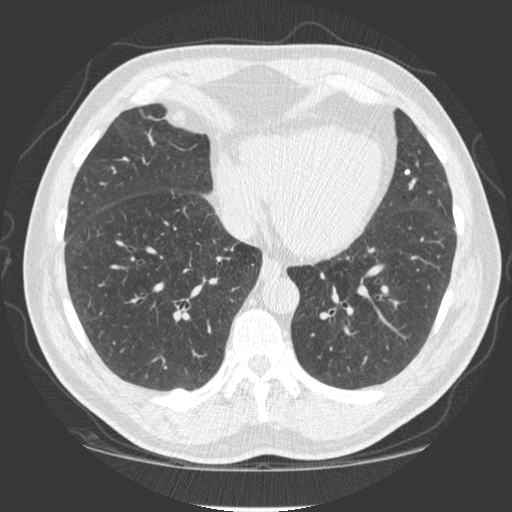
Axial chest CT slice 66 of 241 (counted from the lowest slice); 1.25 mm thick, image width 350 mm. Pulmonary nodule, outlined by one of the four readers. Box on this slice left=405, top=170, right=410, bottom=175, that reader's outline on this slice; longest diameter on this slice 4.4 mm. Ratings by that reader, for the whole nodule: texture 5/5 (solid); margin 5/5 (circumscribed); sphericity 3/5 (ovoid); calcification solid calcification; internal structure soft tissue; subtlety 5/5; malignancy likelihood 1/5. Scale key (1–5): texture non-solid→solid, margin indistinct→circumscribed, sphericity linear→round, subtlety extremely subtle→obvious, malignancy likelihood highly unlikely→highly suspicious of cancer. Box edges are in pixels from the top-left corner of the image.
Acquired at 120 kVp and reconstructed with the STANDARD kernel.